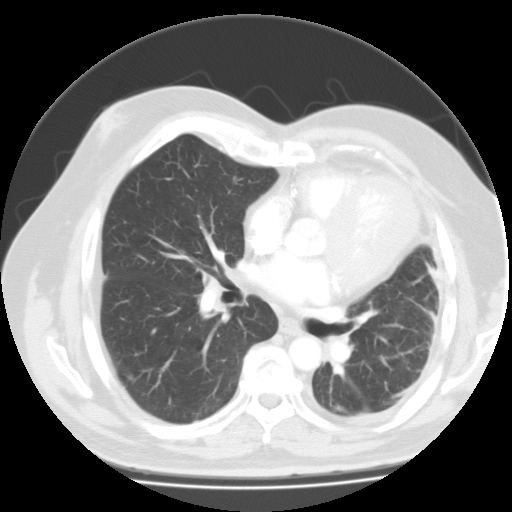
Axial chest CT slice 65 of 111 (counted from the lowest slice); tube voltage 135 kVp, convolution kernel FC01; slices 3.00 mm thick, image width 394 mm.
Pulmonary nodule at left=128, top=375, right=133, bottom=379 (box = the one reader's outline on this slice), outlined by all four readers, one of them on this slice; longest diameter on this slice 4.5 mm. The readers' ratings, as ranges where they differ, for the whole nodule: texture 5/5 (solid), all four readers agreeing; margin 5/5 (circumscribed) from all four readers; sphericity from 4/5 to 5/5 (round) across the four readers; calcification solid calcification, all four readers agreeing; internal structure soft tissue, all four readers agreeing; subtlety from 4/5 to 5/5 across the four readers; malignancy likelihood 1/5 from all four readers. Scale key (1–5): texture non-solid→solid, margin indistinct→circumscribed, sphericity linear→round, subtlety extremely subtle→obvious, malignancy likelihood highly unlikely→highly suspicious of cancer. Box edges are in pixels from the top-left corner of the image.